Axial chest CT slice 36 of 123 (counted from the lowest slice); tube voltage 120 kVp, convolution kernel STANDARD; slices 2.50 mm thick, image width 360 mm.
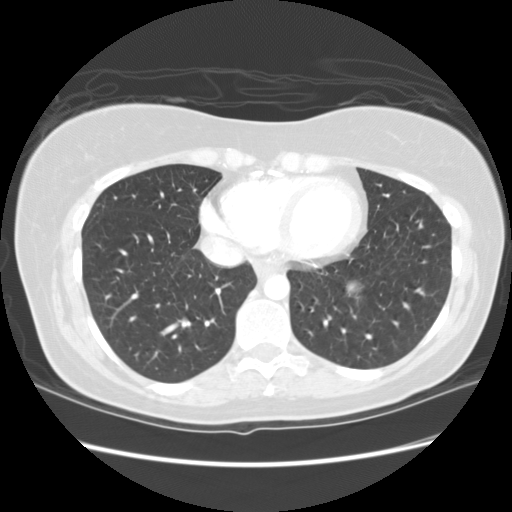
Pulmonary nodule at left=344, top=279, right=365, bottom=297 (box = the union of the readers' outlines on this slice), outlined by all four readers, three of them on this slice; the three outlines give a longest diameter on this slice between 5.0 and 15.4 mm. Ratings across the readers, for the whole nodule: texture 5/5 (solid) from all four readers; margin from 4/5 to 5/5 (circumscribed) across the four readers; sphericity from 2/5 to 5/5 (round) across the four readers; calcification absent, all four readers agreeing; internal structure soft tissue, all four readers agreeing; subtlety 2–5/5 (the readers disagree); malignancy likelihood 2–5/5 (the readers disagree). Scale key (1–5): texture non-solid→solid, margin indistinct→circumscribed, sphericity linear→round, subtlety extremely subtle→obvious, malignancy likelihood highly unlikely→highly suspicious of cancer. Box edges are in pixels from the top-left corner of the image.